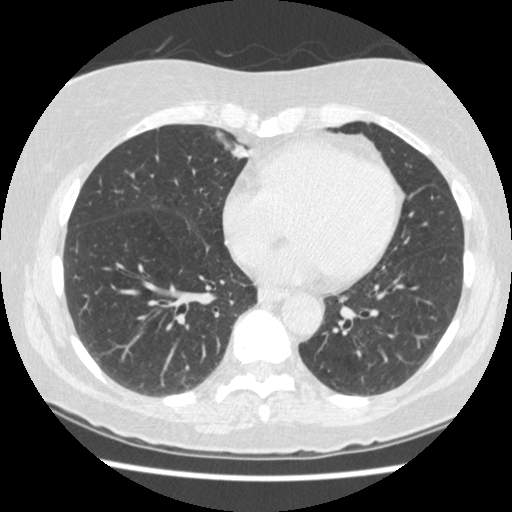
Axial slice 186 of 474 of a chest CT (slice 1 is the lowest), reconstructed with the STANDARD kernel at 120 kVp; 1.25 mm slice thickness and 320 mm image width.
This slice carries no reader outline of a nodule 3 mm or larger.